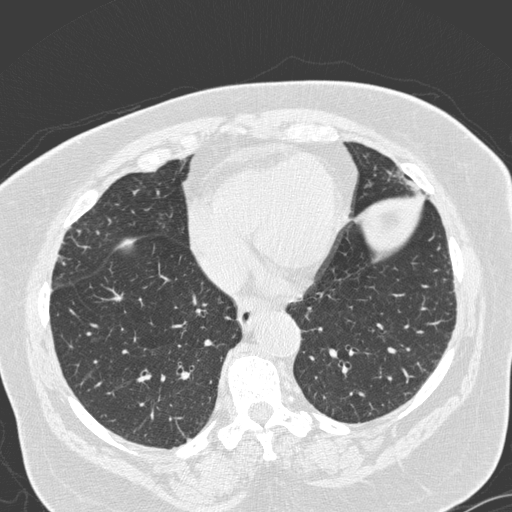
Chest CT, axial plane, 120 kVp, kernel D. Slice 71/280 from the bottom of the scan; thickness 1.00 mm; image width 341 mm.
Pulmonary nodule, outlined by two of the four readers, one of them on this slice. Box on this slice left=116, top=296, right=121, bottom=301, the one reader's outline on this slice; longest diameter on this slice 4.3 mm. The readers' ratings, as ranges where they differ, for the whole nodule: texture from 4/5 to 5/5 (solid) across the two readers; margin from 3/5 to 5/5 (circumscribed) across the two readers; sphericity from 3/5 (ovoid) to 5/5 (round) across the two readers; calcification absent, both readers agreeing; internal structure soft tissue from both readers; subtlety rated between 2 and 3 out of 5 by the two readers; malignancy likelihood 2–3/5 (the readers disagree). Scale key (1–5): texture non-solid→solid, margin indistinct→circumscribed, sphericity linear→round, subtlety extremely subtle→obvious, malignancy likelihood highly unlikely→highly suspicious of cancer. Box edges are in pixels from the top-left corner of the image.